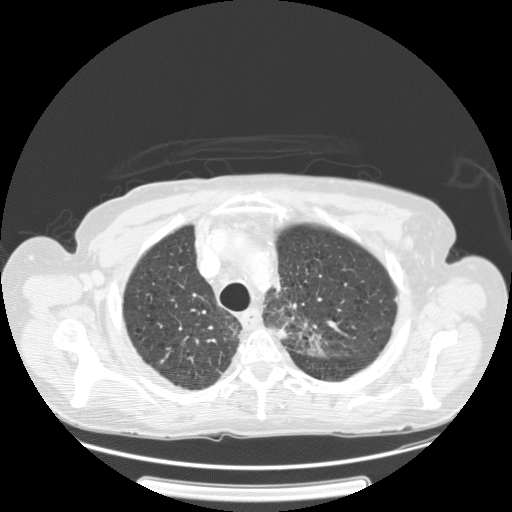
Axial chest CT slice 109 of 137 (counted from the lowest slice); 2.50 mm thick, image width 400 mm. Pulmonary nodule, outlined by one of the four readers. Box on this slice left=268, top=326, right=286, bottom=338, that reader's outline on this slice; longest diameter on this slice 15.1 mm. Ratings by that reader, for the whole nodule: texture 3/5 (part-solid); margin 1/5 (indistinct); sphericity 4/5; calcification absent; internal structure soft tissue; subtlety 4/5; malignancy likelihood 3/5. Scale key (1–5): texture non-solid→solid, margin indistinct→circumscribed, sphericity linear→round, subtlety extremely subtle→obvious, malignancy likelihood highly unlikely→highly suspicious of cancer. Box edges are in pixels from the top-left corner of the image.
Scan settings: 120 kVp, STANDARD reconstruction kernel.